Axial slice 179 of 199 of a chest CT (slice 1 is the lowest), reconstructed with the B30f kernel at 120 kVp; 2.00 mm slice thickness and 390 mm image width.
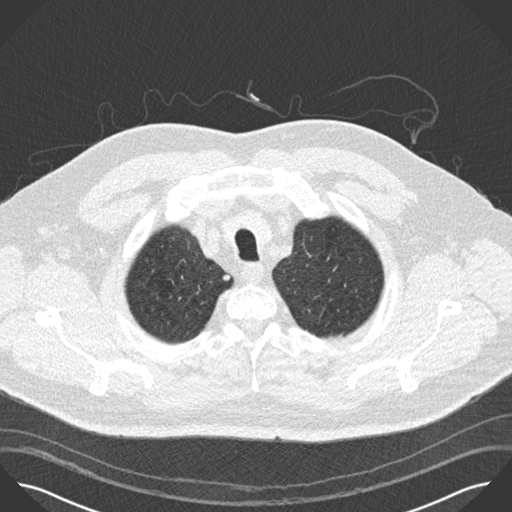
Pulmonary nodule, outlined by two of the four readers. Box on this slice left=222, top=274, right=230, bottom=282, the union of the readers' outlines on this slice; median longest diameter on this slice 6.7 mm (readers' outlines 5.8–7.6 mm). Ratings, median across the readers with their spread, for the whole nodule: texture 5/5 (solid) from both readers; margin 5/5 (circumscribed), both readers agreeing; sphericity 4/5 at the median of two readers, spread 3/5 (ovoid) to 5/5 (round); calcification split among the readers: absent (one), non-central calcification (one); internal structure soft tissue, both readers agreeing; subtlety 4.5/5 at the median of two readers, spread 4–5; malignancy likelihood 2/5, both readers agreeing. Scale key (1–5): texture non-solid→solid, margin indistinct→circumscribed, sphericity linear→round, subtlety extremely subtle→obvious, malignancy likelihood highly unlikely→highly suspicious of cancer. Box edges are in pixels from the top-left corner of the image.